Axial chest CT slice 130 of 258 (counted from the lowest slice); tube voltage 120 kVp, convolution kernel STANDARD; slices 1.25 mm thick, image width 440 mm.
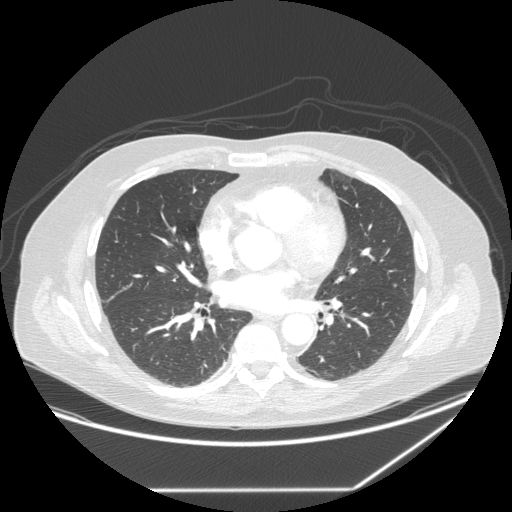
Pulmonary nodule at left=392, top=283, right=397, bottom=287 (box = the union of the readers' outlines on this slice), outlined by all four readers; median longest diameter on this slice 3.5 mm (readers' outlines 3.1–5.5 mm). Median ratings and the readers' spread, for the whole nodule: texture 5/5 (solid), all four readers agreeing; margin 5/5 (circumscribed), all four readers agreeing; sphericity 5/5 (round) at the median of four readers, spread 4/5 to 5/5 (round); calcification absent, all four readers agreeing; internal structure soft tissue, all four readers agreeing; median subtlety 3.5/5 (readers ranged 3–5); malignancy likelihood 2.5/5 at the median of four readers, spread 2–3. Scale key (1–5): texture non-solid→solid, margin indistinct→circumscribed, sphericity linear→round, subtlety extremely subtle→obvious, malignancy likelihood highly unlikely→highly suspicious of cancer. Box edges are in pixels from the top-left corner of the image.